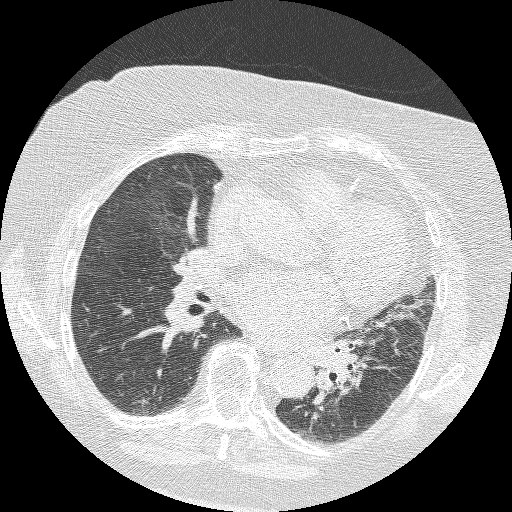
Axial slice 135 of 235 of a chest CT (slice 1 is the lowest), reconstructed with the BONE kernel at 120 kVp; 1.25 mm slice thickness and 320 mm image width.
Pulmonary nodule at left=137, top=398, right=148, bottom=406 (box = the one reader's outline on this slice), outlined by two of the four readers, one of them on this slice; longest diameter on this slice 7.6 mm. Ratings, by the readers' most common answer with dissent counted, for the whole nodule: texture 5/5 (solid) from both readers; margin split among the readers: 2/5 (one), 5/5 (circumscribed) (one); sphericity split among the readers: 1/5 (linear) (one), 2/5 (one); calcification absent, both readers agreeing; internal structure soft tissue from both readers; subtlety 5/5, both readers agreeing; malignancy likelihood 3/5, both readers agreeing. Scale key (1–5): texture non-solid→solid, margin indistinct→circumscribed, sphericity linear→round, subtlety extremely subtle→obvious, malignancy likelihood highly unlikely→highly suspicious of cancer. Box edges are in pixels from the top-left corner of the image.